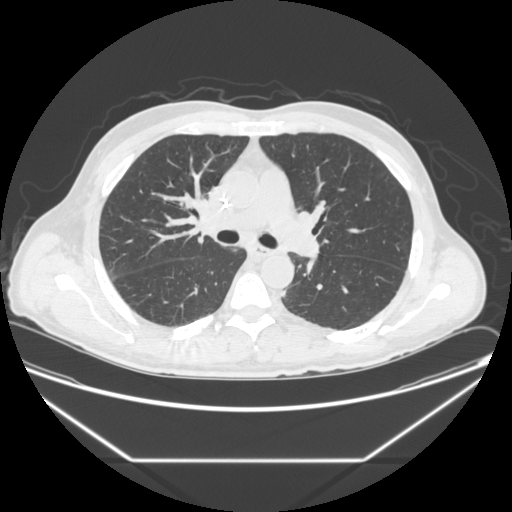
Chest CT, axial plane, 120 kVp, kernel STANDARD. Slice 138/251 from the bottom of the scan; thickness 1.25 mm; image width 414 mm.
Pulmonary nodule outlined by three of the four readers; box left=282, top=291, right=286, bottom=297 (the union of the readers' outlines on this slice); median longest diameter on this slice 5.4 mm (readers' outlines 4.0–5.8 mm). Median ratings and the readers' spread, for the whole nodule: texture 5/5 (solid) from all three readers; median margin 4/5 (readers ranged 4/5 to 5/5 (circumscribed)); median sphericity 4/5 (readers ranged 3/5 (ovoid) to 5/5 (round)); calcification absent, all three readers agreeing; internal structure soft tissue from all three readers; subtlety 2/5 at the median of three readers, spread 1–5; median malignancy likelihood 3/5 (readers ranged 2–3). Scale key (1–5): texture non-solid→solid, margin indistinct→circumscribed, sphericity linear→round, subtlety extremely subtle→obvious, malignancy likelihood highly unlikely→highly suspicious of cancer. Box edges are in pixels from the top-left corner of the image.